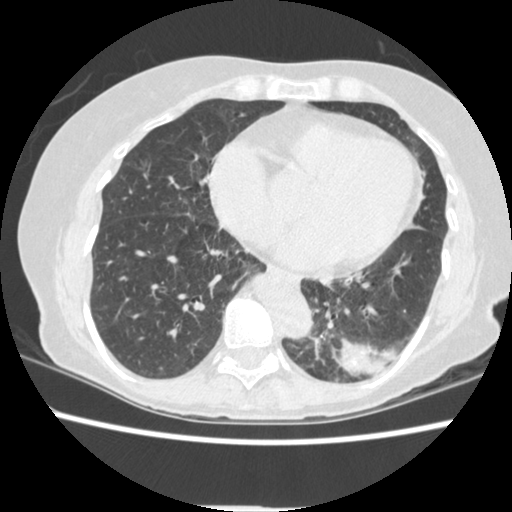
Axial chest CT slice 119 of 362 (counted from the lowest slice); tube voltage 120 kVp, convolution kernel STANDARD; slices 1.25 mm thick, image width 320 mm.
Pulmonary nodule at left=333, top=339, right=390, bottom=375 (box = that reader's outline on this slice), outlined by one of the four readers; longest diameter on this slice 35.9 mm. Ratings by that reader, for the whole nodule: texture 5/5 (solid); margin 3/5; sphericity 4/5; calcification absent; internal structure soft tissue; subtlety 5/5; malignancy likelihood 4/5. Scale key (1–5): texture non-solid→solid, margin indistinct→circumscribed, sphericity linear→round, subtlety extremely subtle→obvious, malignancy likelihood highly unlikely→highly suspicious of cancer. Box edges are in pixels from the top-left corner of the image.